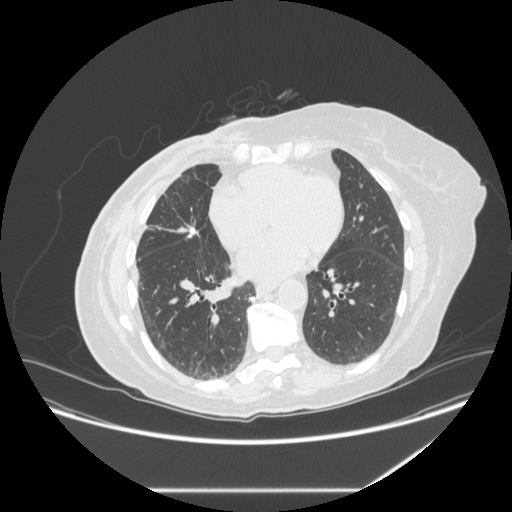
This is axial slice 135 of 281 (slice 1 is the lowest) of a chest CT; the image is 418 mm wide and the slice is 1.25 mm thick. Pulmonary nodule at left=248, top=296, right=255, bottom=302 (box = the union of the readers' outlines on this slice), outlined by all four readers; longest diameter on this slice 5.4 mm on average over the four outlines (4.1–6.6 mm). The readers' prevailing ratings and who disagreed, for the whole nodule: texture 5/5 (solid) from all four readers; margin 5/5 (circumscribed), all four readers agreeing; sphericity 5/5 (round) by two of four readers; the rest gave 3/5 (ovoid) (one), 4/5 (one); calcification solid calcification by two of four readers, absent (one), central calcification (one); internal structure soft tissue from all four readers; subtlety split among the readers: 2/5 (one), 3/5 (one), 4/5 (one), 5/5 (one); malignancy likelihood 1/5 by three of four readers; the rest gave 2/5 (one). Scale key (1–5): texture non-solid→solid, margin indistinct→circumscribed, sphericity linear→round, subtlety extremely subtle→obvious, malignancy likelihood highly unlikely→highly suspicious of cancer. Box edges are in pixels from the top-left corner of the image.
Scan settings: 120 kVp, STANDARD reconstruction kernel.